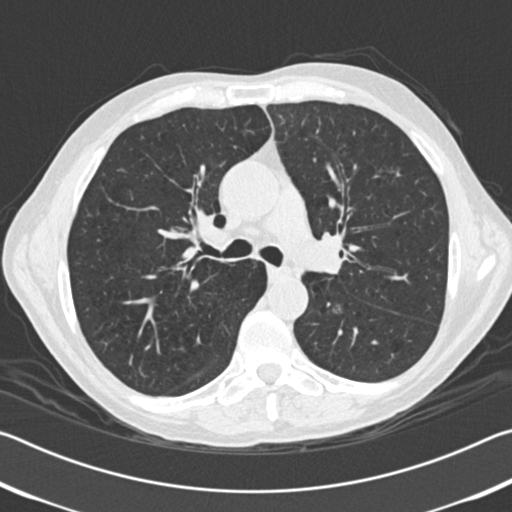
Chest CT, axial plane, 120 kVp, kernel B30f. Slice 117/192 from the bottom of the scan; thickness 2.00 mm; image width 340 mm.
Pulmonary nodule outlined by one of the four readers; box left=378, top=168, right=399, bottom=177 (that reader's outline on this slice); longest diameter on this slice 14.3 mm. Ratings by that reader, for the whole nodule: texture 1/5 (non-solid); margin 2/5; sphericity 5/5 (round); calcification absent; internal structure soft tissue; subtlety 4/5; malignancy likelihood 3/5. Scale key (1–5): texture non-solid→solid, margin indistinct→circumscribed, sphericity linear→round, subtlety extremely subtle→obvious, malignancy likelihood highly unlikely→highly suspicious of cancer. Box edges are in pixels from the top-left corner of the image.